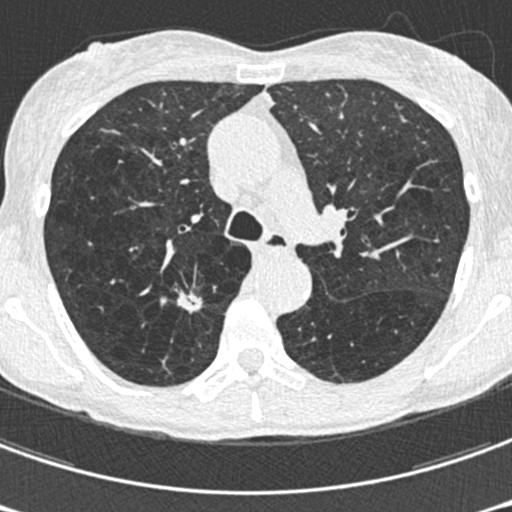
One axial slice (416 of 633, counting up from the lowest) of a chest CT acquired at 120 kVp with the B30f kernel; the image is 277 mm wide and the slice is 0.60 mm thick.
Pulmonary nodule at left=176, top=290, right=203, bottom=315 (box = the union of the readers' outlines on this slice), outlined by all four readers; median longest diameter on this slice 15.0 mm (readers' outlines 14.8–15.8 mm). Median ratings and the readers' spread, for the whole nodule: texture 5/5 (solid), all four readers agreeing; margin 2/5 at the median of four readers, spread 1/5 (indistinct) to 3/5; median sphericity 3/5 (ovoid) (readers ranged 2/5 to 4/5); calcification absent, all four readers agreeing; internal structure soft tissue from all four readers; subtlety 5/5 at the median of four readers, spread 4–5; malignancy likelihood 5/5 at the median of four readers, spread 4–5. Scale key (1–5): texture non-solid→solid, margin indistinct→circumscribed, sphericity linear→round, subtlety extremely subtle→obvious, malignancy likelihood highly unlikely→highly suspicious of cancer. Box edges are in pixels from the top-left corner of the image.